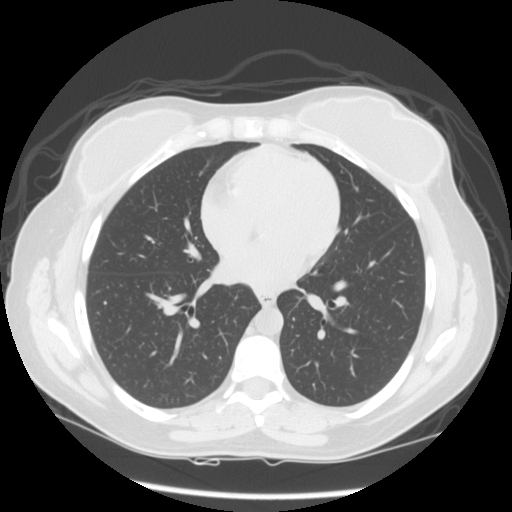
Chest CT, axial plane, 120 kVp, kernel STANDARD. Slice 73/133 from the bottom of the scan; thickness 2.50 mm; image width 360 mm.
None of the four readers outlined a nodule of 3 mm or more on this slice.